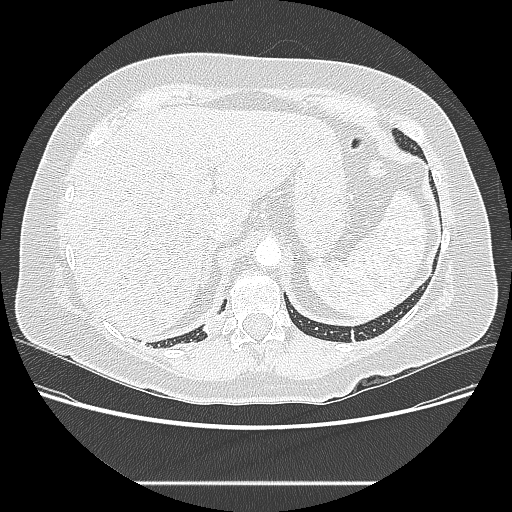
Axial chest CT slice 40 of 238 (counted from the lowest slice); tube voltage 120 kVp, convolution kernel LUNG; slices 1.25 mm thick, image width 380 mm.
Pulmonary nodule, outlined by three of the four readers. Box on this slice left=201, top=314, right=223, bottom=336, the union of the readers' outlines on this slice; median longest diameter on this slice 18.7 mm (readers' outlines 16.8–21.0 mm). Ratings, median across the readers with their spread, for the whole nodule: texture 5/5 (solid) from all three readers; median margin 5/5 (circumscribed) (readers ranged 4/5 to 5/5 (circumscribed)); sphericity 3/5 (ovoid), all three readers agreeing; calcification absent, all three readers agreeing; internal structure soft tissue, all three readers agreeing; subtlety 3/5 at the median of three readers, spread 3–4; malignancy likelihood 3/5 from all three readers. Scale key (1–5): texture non-solid→solid, margin indistinct→circumscribed, sphericity linear→round, subtlety extremely subtle→obvious, malignancy likelihood highly unlikely→highly suspicious of cancer. Box edges are in pixels from the top-left corner of the image.